One axial slice (442 of 541, counting up from the lowest) of a chest CT acquired at 120 kVp with the STANDARD kernel; the image is 400 mm wide and the slice is 1.25 mm thick.
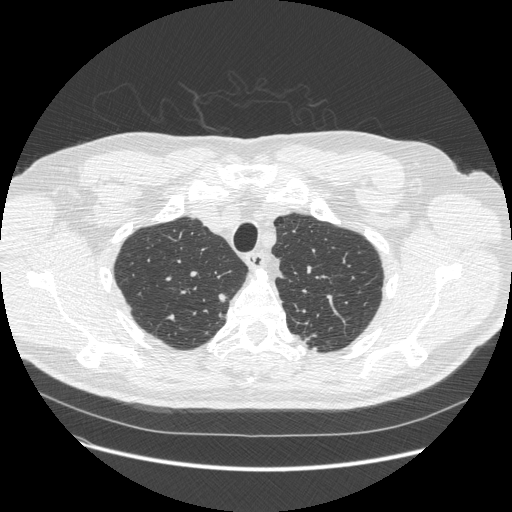
Pulmonary nodule, outlined by all four readers. Box on this slice left=218, top=293, right=228, bottom=303, the union of the readers' outlines on this slice; longest diameter on this slice 7.7–8.3 mm across the four outlines. The readers' ratings, as ranges where they differ, for the whole nodule: texture from 4/5 to 5/5 (solid) across the four readers; margin from 2/5 to 4/5 across the four readers; sphericity from 3/5 (ovoid) to 4/5 across the four readers; calcification absent from all four readers; internal structure soft tissue from all four readers; subtlety 2–5/5 (the readers disagree); malignancy likelihood from 2/5 to 5/5 across the four readers. Scale key (1–5): texture non-solid→solid, margin indistinct→circumscribed, sphericity linear→round, subtlety extremely subtle→obvious, malignancy likelihood highly unlikely→highly suspicious of cancer. Box edges are in pixels from the top-left corner of the image.